Axial chest CT slice 138 of 426 (counted from the lowest slice); tube voltage 120 kVp, convolution kernel STANDARD; slices 1.25 mm thick, image width 380 mm.
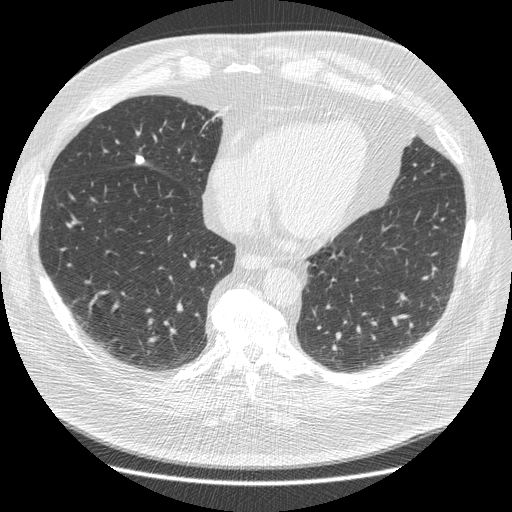
Pulmonary nodule, outlined by all four readers. Box on this slice left=135, top=154, right=145, bottom=165, the union of the readers' outlines on this slice; median longest diameter on this slice 8.3 mm (readers' outlines 8.0–9.4 mm). Median ratings and the readers' spread, for the whole nodule: texture 5/5 (solid) from all four readers; margin 5/5 (circumscribed) from all four readers; median sphericity 4.5/5 (readers ranged 4/5 to 5/5 (round)); calcification solid calcification, all four readers agreeing; internal structure soft tissue, all four readers agreeing; subtlety 5/5, all four readers agreeing; malignancy likelihood 1/5, all four readers agreeing. Scale key (1–5): texture non-solid→solid, margin indistinct→circumscribed, sphericity linear→round, subtlety extremely subtle→obvious, malignancy likelihood highly unlikely→highly suspicious of cancer. Box edges are in pixels from the top-left corner of the image.